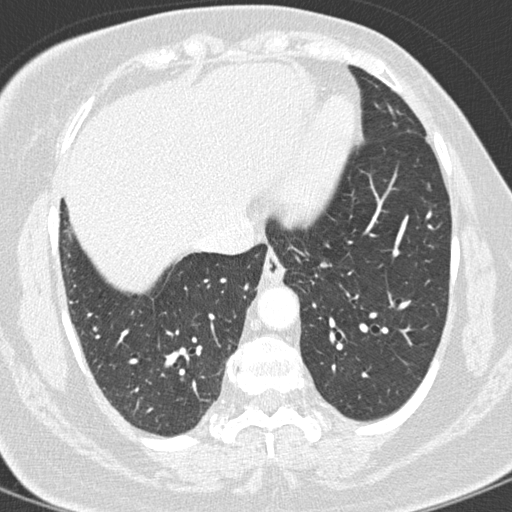
This is axial slice 110 of 298 (slice 1 is the lowest) of a chest CT; the image is 280 mm wide and the slice is 1.00 mm thick. Pulmonary nodule outlined by three of the four readers; box left=320, top=261, right=331, bottom=268 (the union of the readers' outlines on this slice); median longest diameter on this slice 4.7 mm (readers' outlines 4.7–5.6 mm). Ratings, median across the readers with their spread, for the whole nodule: texture 5/5 (solid) at the median of three readers, spread 4/5 to 5/5 (solid); median margin 5/5 (circumscribed) (readers ranged 3/5 to 5/5 (circumscribed)); sphericity 4/5 at the median of three readers, spread 3/5 (ovoid) to 5/5 (round); calcification absent from all three readers; internal structure soft tissue, all three readers agreeing; median subtlety 1/5 (readers ranged 1–3); median malignancy likelihood 3/5 (readers ranged 2–3). Scale key (1–5): texture non-solid→solid, margin indistinct→circumscribed, sphericity linear→round, subtlety extremely subtle→obvious, malignancy likelihood highly unlikely→highly suspicious of cancer. Box edges are in pixels from the top-left corner of the image.
Acquired at 120 kVp and reconstructed with the B45f kernel.